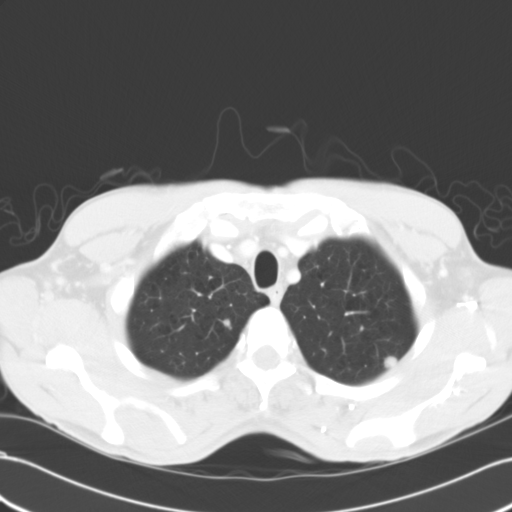
Axial slice 125 of 137 of a chest CT (slice 1 is the lowest), reconstructed with the B31f kernel at 120 kVp; 5.00 mm slice thickness and 354 mm image width.
Two pulmonary nodules on this slice, listed from the image's left to its right. (1) Pulmonary nodule, outlined by three of the four readers. Box on this slice left=222, top=318, right=231, bottom=329, the union of the readers' outlines on this slice; median longest diameter on this slice 7.3 mm (readers' outlines 7.1–7.9 mm). Ratings, median across the readers with their spread, for the whole nodule: median texture 5/5 (solid) (readers ranged 4/5 to 5/5 (solid)); margin 4/5 at the median of three readers, spread 4/5 to 5/5 (circumscribed); sphericity 4/5 at the median of three readers, spread 4/5 to 5/5 (round); calcification absent, all three readers agreeing; internal structure soft tissue, all three readers agreeing; subtlety 3/5 at the median of three readers, spread 3–4; median malignancy likelihood 3/5 (readers ranged 2–3). (2) Pulmonary nodule outlined by all four readers; box left=383, top=356, right=399, bottom=370 (the union of the readers' outlines on this slice); median longest diameter on this slice 11.1 mm (readers' outlines 10.8–11.3 mm). Median ratings and the readers' spread, for the whole nodule: texture 5/5 (solid) at the median of four readers, spread 4/5 to 5/5 (solid); margin 4.5/5 at the median of four readers, spread 4/5 to 5/5 (circumscribed); sphericity 3.5/5 at the median of four readers, spread 3/5 (ovoid) to 5/5 (round); calcification absent, all four readers agreeing; internal structure soft tissue from all four readers; median subtlety 4.5/5 (readers ranged 3–5); median malignancy likelihood 3/5 (readers ranged 2–4). Scale key (1–5): texture non-solid→solid, margin indistinct→circumscribed, sphericity linear→round, subtlety extremely subtle→obvious, malignancy likelihood highly unlikely→highly suspicious of cancer. Box edges are in pixels from the top-left corner of the image.